One axial slice (432 of 481, counting up from the lowest) of a chest CT acquired at 120 kVp with the STANDARD kernel; the image is 340 mm wide and the slice is 1.25 mm thick.
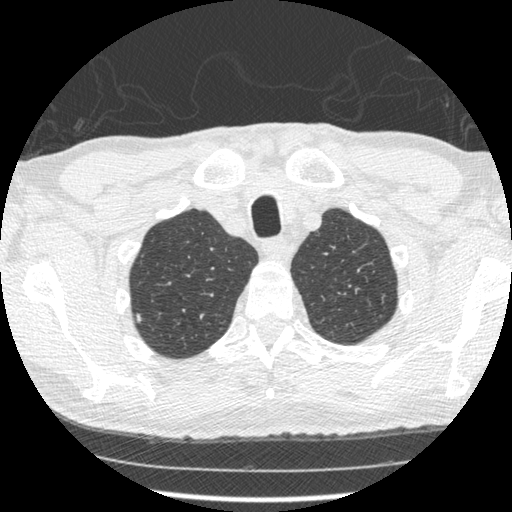
Pulmonary nodule, outlined by one of the four readers. Box on this slice left=136, top=313, right=142, bottom=323, that reader's outline on this slice; longest diameter on this slice 6.9 mm. That reader's ratings, for the whole nodule: texture 5/5 (solid); margin 2/5; sphericity 3/5 (ovoid); calcification absent; internal structure soft tissue; subtlety 4/5; malignancy likelihood 2/5. Scale key (1–5): texture non-solid→solid, margin indistinct→circumscribed, sphericity linear→round, subtlety extremely subtle→obvious, malignancy likelihood highly unlikely→highly suspicious of cancer. Box edges are in pixels from the top-left corner of the image.